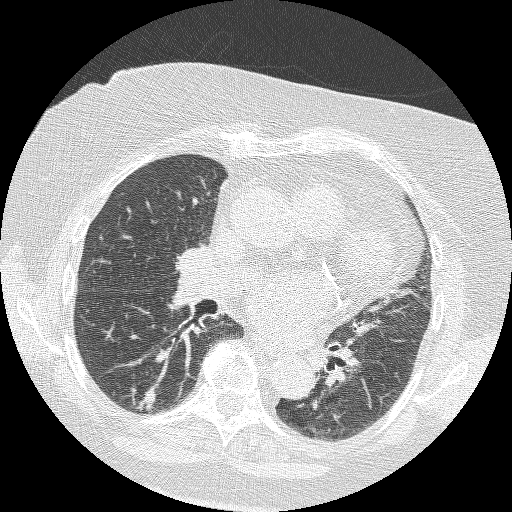
One axial slice (141 of 235, counting up from the lowest) of a chest CT acquired at 120 kVp with the BONE kernel; the image is 320 mm wide and the slice is 1.25 mm thick.
Pulmonary nodule outlined by two of the four readers; box left=137, top=390, right=156, bottom=413 (the union of the readers' outlines on this slice); longest diameter on this slice 15.2 mm on average over the two outlines (14.6–15.8 mm). Ratings, by the readers' most common answer with dissent counted, for the whole nodule: texture 5/5 (solid), both readers agreeing; margin split among the readers: 2/5 (one), 5/5 (circumscribed) (one); sphericity split among the readers: 1/5 (linear) (one), 2/5 (one); calcification absent, both readers agreeing; internal structure soft tissue from both readers; subtlety 5/5 from both readers; malignancy likelihood 3/5, both readers agreeing. Scale key (1–5): texture non-solid→solid, margin indistinct→circumscribed, sphericity linear→round, subtlety extremely subtle→obvious, malignancy likelihood highly unlikely→highly suspicious of cancer. Box edges are in pixels from the top-left corner of the image.